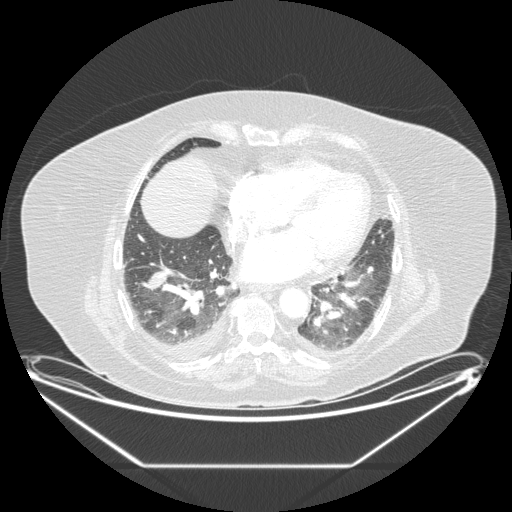
Chest CT, axial plane, 120 kVp, kernel STANDARD. Slice 70/206 from the bottom of the scan; thickness 1.25 mm; image width 460 mm.
Pulmonary nodule outlined by all four readers; box left=147, top=270, right=168, bottom=291 (the union of the readers' outlines on this slice); the four outlines give a longest diameter on this slice between 19.3 and 20.2 mm. Ratings across the readers, for the whole nodule: texture from 4/5 to 5/5 (solid) across the four readers; margin 4/5 from all four readers; sphericity from 3/5 (ovoid) to 5/5 (round) across the four readers; calcification absent from all four readers; internal structure soft tissue from all four readers; subtlety from 4/5 to 5/5 across the four readers; malignancy likelihood 3–5/5 (the readers disagree). Scale key (1–5): texture non-solid→solid, margin indistinct→circumscribed, sphericity linear→round, subtlety extremely subtle→obvious, malignancy likelihood highly unlikely→highly suspicious of cancer. Box edges are in pixels from the top-left corner of the image.